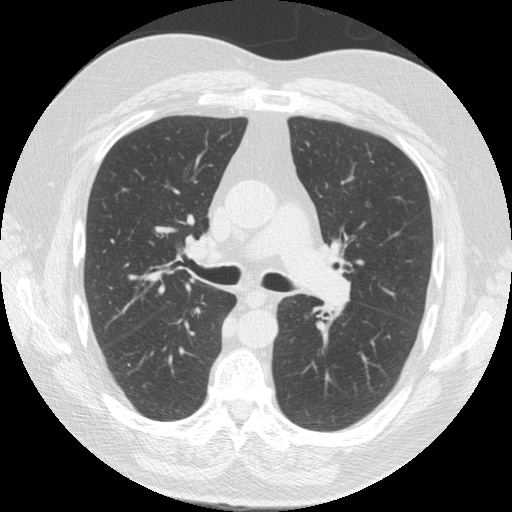
Slice 97/155 of a chest CT, counting up from the lowest; image width 360 mm, slice thickness 2.50 mm. No nodule of 3 mm or larger was outlined by any of the four readers on this slice.
Tube voltage 120 kVp; convolution kernel STANDARD.